Axial slice 212 of 276 of a chest CT (slice 1 is the lowest), reconstructed with the D kernel at 120 kVp; 2.00 mm slice thickness and 316 mm image width.
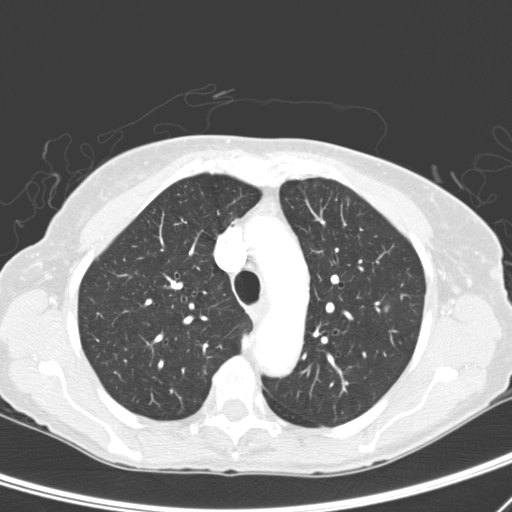
Pulmonary nodule at left=383, top=304, right=390, bottom=313 (box = the union of the readers' outlines on this slice), outlined by three of the four readers; the three outlines give a longest diameter on this slice between 5.5 and 5.8 mm. The readers' ratings, as ranges where they differ, for the whole nodule: texture from 1/5 (non-solid) to 5/5 (solid) across the three readers; margin from 2/5 to 5/5 (circumscribed) across the three readers; sphericity from 3/5 (ovoid) to 4/5 across the three readers; calcification absent from all three readers; internal structure soft tissue, all three readers agreeing; subtlety from 2/5 to 4/5 across the three readers; malignancy likelihood rated between 1 and 3 out of 5 by the three readers. Scale key (1–5): texture non-solid→solid, margin indistinct→circumscribed, sphericity linear→round, subtlety extremely subtle→obvious, malignancy likelihood highly unlikely→highly suspicious of cancer. Box edges are in pixels from the top-left corner of the image.